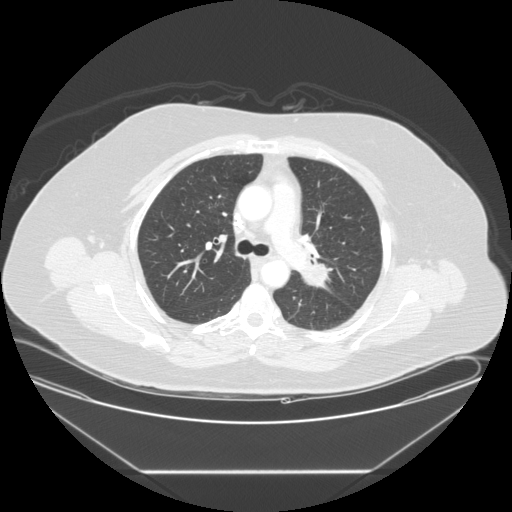
This is axial slice 157 of 225 (slice 1 is the lowest) of a chest CT; the image is 424 mm wide and the slice is 1.25 mm thick. Pulmonary nodule at left=302, top=264, right=329, bottom=286 (box = that reader's outline on this slice), outlined by one of the four readers; longest diameter on this slice 24.1 mm. That reader's ratings, for the whole nodule: texture 5/5 (solid); margin 2/5; sphericity 3/5 (ovoid); calcification absent; internal structure soft tissue; subtlety 5/5; malignancy likelihood 5/5. Scale key (1–5): texture non-solid→solid, margin indistinct→circumscribed, sphericity linear→round, subtlety extremely subtle→obvious, malignancy likelihood highly unlikely→highly suspicious of cancer. Box edges are in pixels from the top-left corner of the image.
Scan settings: 120 kVp, STANDARD reconstruction kernel.